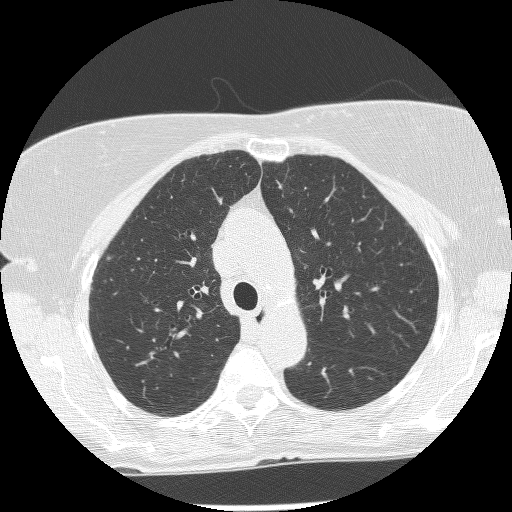
Axial chest CT slice 177 of 239 (counted from the lowest slice); tube voltage 120 kVp, convolution kernel BONE; slices 1.25 mm thick, image width 300 mm.
Pulmonary nodule, outlined by one of the four readers. Box on this slice left=104, top=255, right=113, bottom=260, that reader's outline on this slice; longest diameter on this slice 5.6 mm. Ratings by that reader, for the whole nodule: texture 5/5 (solid); margin 5/5 (circumscribed); sphericity 4/5; calcification absent; internal structure soft tissue; subtlety 3/5; malignancy likelihood 3/5. Scale key (1–5): texture non-solid→solid, margin indistinct→circumscribed, sphericity linear→round, subtlety extremely subtle→obvious, malignancy likelihood highly unlikely→highly suspicious of cancer. Box edges are in pixels from the top-left corner of the image.